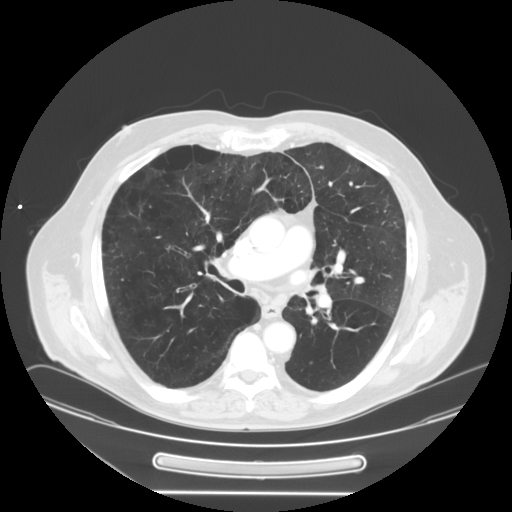
Axial chest CT slice 88 of 148 (counted from the lowest slice); 2.50 mm thick, image width 440 mm. Pulmonary nodule, outlined three times (the source holds two more outlines, not used), one of them on this slice. Box on this slice left=205, top=215, right=209, bottom=224, the one reader's outline on this slice; longest diameter on this slice 8.2 mm. Ratings across the readers, for the whole nodule: texture 5/5 (solid) from all three readers; margin from 2/5 to 5/5 (circumscribed) across the three readers; sphericity from 2/5 to 3/5 (ovoid) across the three readers; calcification absent, all three readers agreeing; internal structure soft tissue, all three readers agreeing; subtlety 5/5, all three readers agreeing; malignancy likelihood rated between 3 and 5 out of 5 by the three readers. Scale key (1–5): texture non-solid→solid, margin indistinct→circumscribed, sphericity linear→round, subtlety extremely subtle→obvious, malignancy likelihood highly unlikely→highly suspicious of cancer. Box edges are in pixels from the top-left corner of the image.
Acquired at 120 kVp and reconstructed with the STANDARD kernel.